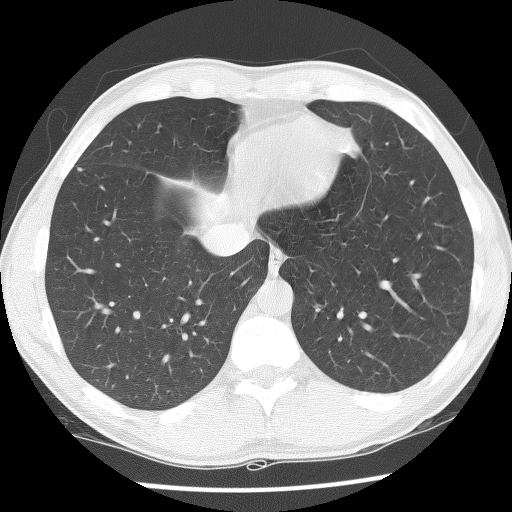
Axial chest CT slice 46 of 139 (counted from the lowest slice); tube voltage 140 kVp, convolution kernel BONE; slices 2.50 mm thick, image width 322 mm.
Pulmonary nodule outlined by one of the four readers; box left=77, top=167, right=84, bottom=171 (that reader's outline on this slice); longest diameter on this slice 4.8 mm. Ratings by that reader, for the whole nodule: texture 5/5 (solid); margin 5/5 (circumscribed); sphericity 5/5 (round); calcification absent; internal structure soft tissue; subtlety 3/5; malignancy likelihood 2/5. Scale key (1–5): texture non-solid→solid, margin indistinct→circumscribed, sphericity linear→round, subtlety extremely subtle→obvious, malignancy likelihood highly unlikely→highly suspicious of cancer. Box edges are in pixels from the top-left corner of the image.